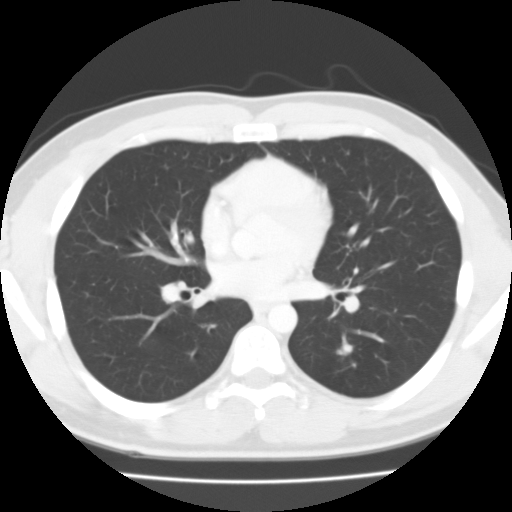
Axial slice 59 of 122 of a chest CT (slice 1 is the lowest), reconstructed with the FC01 kernel at 135 kVp; 3.00 mm slice thickness and 333 mm image width.
Pulmonary nodule at left=337, top=344, right=352, bottom=354 (box = the union of the readers' outlines on this slice), outlined by all four readers; longest diameter on this slice 8.5–10.8 mm across the four outlines. Ratings across the readers, for the whole nodule: texture from 4/5 to 5/5 (solid) across the four readers; margin from 3/5 to 5/5 (circumscribed) across the four readers; sphericity from 2/5 to 4/5 across the four readers; calcification absent from all four readers; internal structure soft tissue from all four readers; subtlety from 3/5 to 4/5 across the four readers; malignancy likelihood rated between 1 and 5 out of 5 by the four readers. Scale key (1–5): texture non-solid→solid, margin indistinct→circumscribed, sphericity linear→round, subtlety extremely subtle→obvious, malignancy likelihood highly unlikely→highly suspicious of cancer. Box edges are in pixels from the top-left corner of the image.